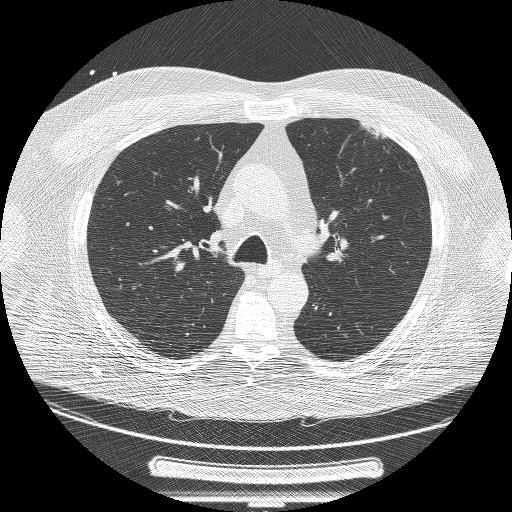
One axial slice (154 of 239, counting up from the lowest) of a chest CT acquired at 120 kVp with the BONE kernel; the image is 407 mm wide and the slice is 1.25 mm thick.
Pulmonary nodule, outlined by two of the four readers. Box on this slice left=360, top=123, right=386, bottom=140, the union of the readers' outlines on this slice; longest diameter on this slice 21.4 mm on average over the two outlines (19.6–23.2 mm). The readers' prevailing ratings and who disagreed, for the whole nodule: texture split among the readers: 3/5 (part-solid) (one), 5/5 (solid) (one); margin split among the readers: 1/5 (indistinct) (one), 3/5 (one); sphericity split among the readers: 1/5 (linear) (one), 3/5 (ovoid) (one); calcification absent from both readers; internal structure soft tissue, both readers agreeing; subtlety 5/5, both readers agreeing; malignancy likelihood 5/5, both readers agreeing. Scale key (1–5): texture non-solid→solid, margin indistinct→circumscribed, sphericity linear→round, subtlety extremely subtle→obvious, malignancy likelihood highly unlikely→highly suspicious of cancer. Box edges are in pixels from the top-left corner of the image.